Axial chest CT slice 174 of 350 (counted from the lowest slice); tube voltage 120 kVp, convolution kernel C; slices 1.50 mm thick, image width 371 mm.
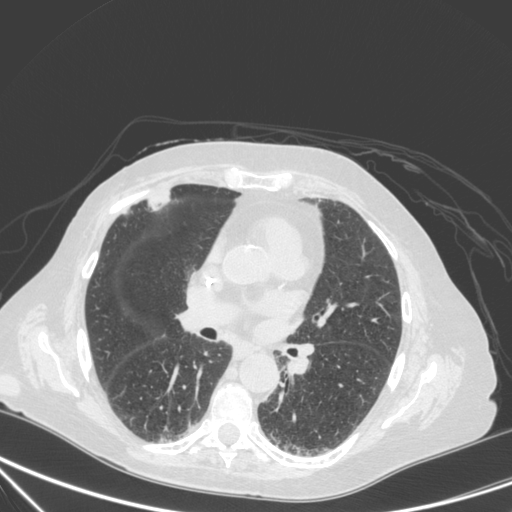
Two pulmonary nodules are outlined on this slice; from the image's left to its right: (1) Pulmonary nodule outlined by one of the four readers; box left=124, top=211, right=128, bottom=214 (that reader's outline on this slice); longest diameter on this slice 3.6 mm. That reader's ratings, for the whole nodule: texture 5/5 (solid); margin 4/5; sphericity 4/5; calcification absent; internal structure soft tissue; subtlety 5/5; malignancy likelihood 4/5. (2) Pulmonary nodule outlined by one of the four readers; box left=148, top=190, right=170, bottom=210 (that reader's outline on this slice); longest diameter on this slice 19.6 mm. Ratings by that reader, for the whole nodule: texture 5/5 (solid); margin 4/5; sphericity 2/5; calcification absent; internal structure soft tissue; subtlety 5/5; malignancy likelihood 4/5. Scale key (1–5): texture non-solid→solid, margin indistinct→circumscribed, sphericity linear→round, subtlety extremely subtle→obvious, malignancy likelihood highly unlikely→highly suspicious of cancer. Box edges are in pixels from the top-left corner of the image.